Axial slice 132 of 244 of a chest CT (slice 1 is the lowest), reconstructed with the BONE kernel at 120 kVp; 1.25 mm slice thickness and 373 mm image width.
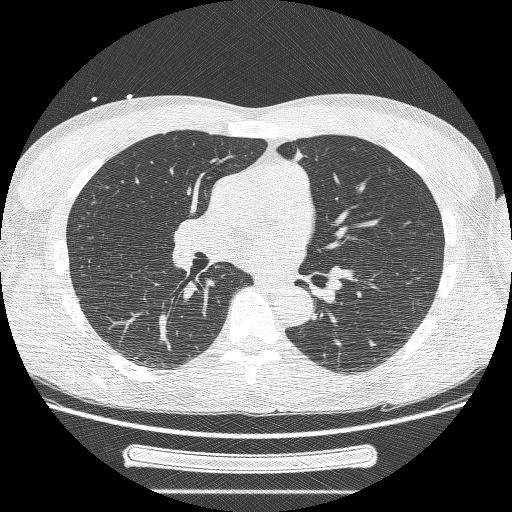
Pulmonary nodule at left=295, top=149, right=301, bottom=159 (box = the one reader's outline on this slice), outlined by three of the four readers, one of them on this slice; longest diameter on this slice 7.8 mm. Ratings, by the readers' most common answer with dissent counted, for the whole nodule: most readers (two of three) put texture at 5/5 (solid), others 3/5 (part-solid) (one); margin split among the readers: 1/5 (indistinct) (one), 2/5 (one), 3/5 (one); sphericity split among the readers: 2/5 (one), 3/5 (ovoid) (one), 4/5 (one); calcification absent, all three readers agreeing; internal structure soft tissue from all three readers; subtlety 5/5, all three readers agreeing; most readers (two of three) put malignancy likelihood at 5/5, others 3/5 (one). Scale key (1–5): texture non-solid→solid, margin indistinct→circumscribed, sphericity linear→round, subtlety extremely subtle→obvious, malignancy likelihood highly unlikely→highly suspicious of cancer. Box edges are in pixels from the top-left corner of the image.